Axial slice 132 of 231 of a chest CT (slice 1 is the lowest), reconstructed with the D kernel at 120 kVp; 1.00 mm slice thickness and 341 mm image width.
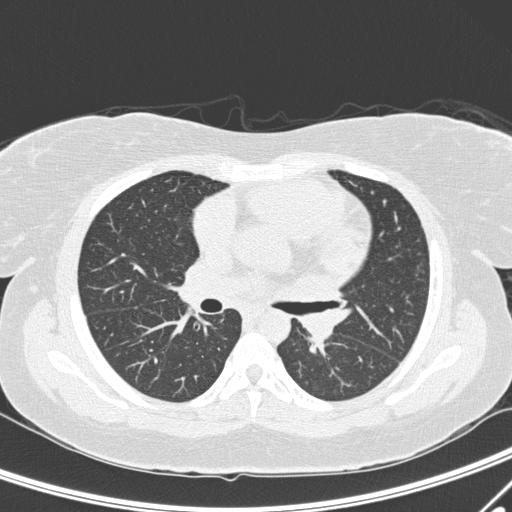
No nodule 3 mm or larger was outlined here by any reader.